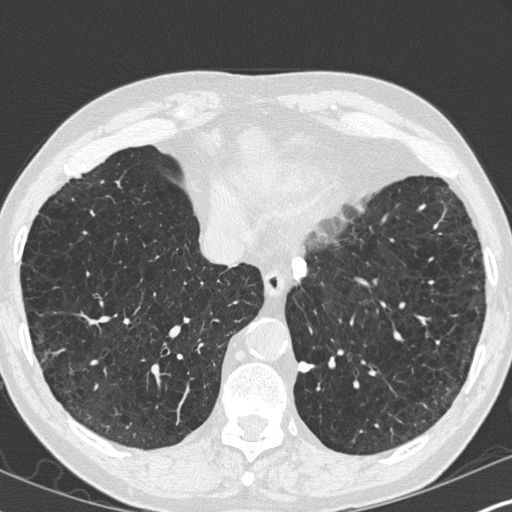
Axial chest CT slice 99 of 347 (counted from the lowest slice); tube voltage 120 kVp, convolution kernel B45f; slices 1.00 mm thick, image width 320 mm.
Pulmonary nodule at left=297, top=361, right=314, bottom=374 (box = the union of the readers' outlines on this slice), outlined by two of the four readers; longest diameter on this slice 10.3 mm on average over the two outlines (10.2–10.5 mm). The readers' prevailing ratings and who disagreed, for the whole nodule: texture 5/5 (solid), both readers agreeing; margin split among the readers: 4/5 (one), 5/5 (circumscribed) (one); sphericity split among the readers: 3/5 (ovoid) (one), 4/5 (one); calcification solid calcification, both readers agreeing; internal structure soft tissue from both readers; subtlety 5/5, both readers agreeing; malignancy likelihood 1/5 from both readers. Scale key (1–5): texture non-solid→solid, margin indistinct→circumscribed, sphericity linear→round, subtlety extremely subtle→obvious, malignancy likelihood highly unlikely→highly suspicious of cancer. Box edges are in pixels from the top-left corner of the image.